Axial chest CT slice 191 of 429 (counted from the lowest slice); tube voltage 120 kVp, convolution kernel B30f; slices 0.75 mm thick, image width 300 mm.
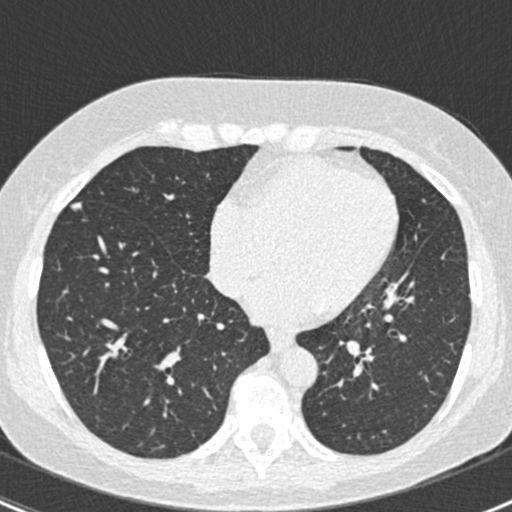
Pulmonary nodule at left=70, top=201, right=83, bottom=211 (box = the union of the readers' outlines on this slice), outlined by three of the four readers; median longest diameter on this slice 7.6 mm (readers' outlines 7.1–8.2 mm). Median ratings and the readers' spread, for the whole nodule: texture 5/5 (solid), all three readers agreeing; median margin 4/5 (readers ranged 4/5 to 5/5 (circumscribed)); sphericity 3/5 (ovoid) at the median of three readers, spread 2/5 to 3/5 (ovoid); calcification absent from all three readers; internal structure soft tissue from all three readers; subtlety 5/5, all three readers agreeing; median malignancy likelihood 4/5 (readers ranged 2–4). Scale key (1–5): texture non-solid→solid, margin indistinct→circumscribed, sphericity linear→round, subtlety extremely subtle→obvious, malignancy likelihood highly unlikely→highly suspicious of cancer. Box edges are in pixels from the top-left corner of the image.